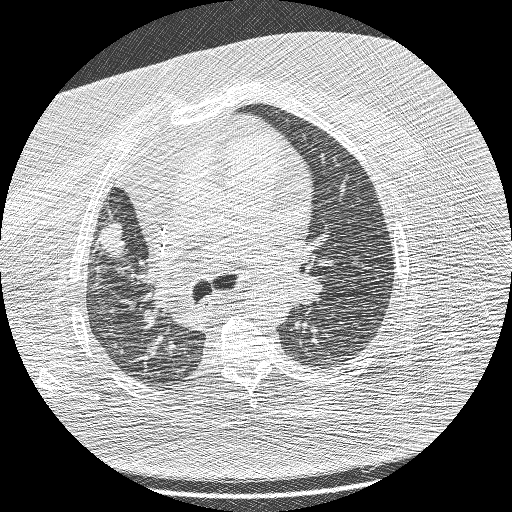
Axial chest CT slice 133 of 208 (counted from the lowest slice); 1.25 mm thick, image width 370 mm. Pulmonary nodule outlined by all four readers; box left=97, top=223, right=126, bottom=257 (the union of the readers' outlines on this slice); the four outlines give a longest diameter on this slice between 23.3 and 25.9 mm. Ratings across the readers, for the whole nodule: texture 5/5 (solid) from all four readers; margin from 1/5 (indistinct) to 3/5 across the four readers; sphericity from 3/5 (ovoid) to 4/5 across the four readers; calcification absent from all four readers; internal structure soft tissue from all four readers; subtlety 5/5, all four readers agreeing; malignancy likelihood 5/5 from all four readers. Scale key (1–5): texture non-solid→solid, margin indistinct→circumscribed, sphericity linear→round, subtlety extremely subtle→obvious, malignancy likelihood highly unlikely→highly suspicious of cancer. Box edges are in pixels from the top-left corner of the image.
Acquired at 120 kVp and reconstructed with the BONE kernel.